Axial slice 205 of 268 of a chest CT (slice 1 is the lowest), reconstructed with the BONE kernel at 120 kVp; 1.25 mm slice thickness and 380 mm image width.
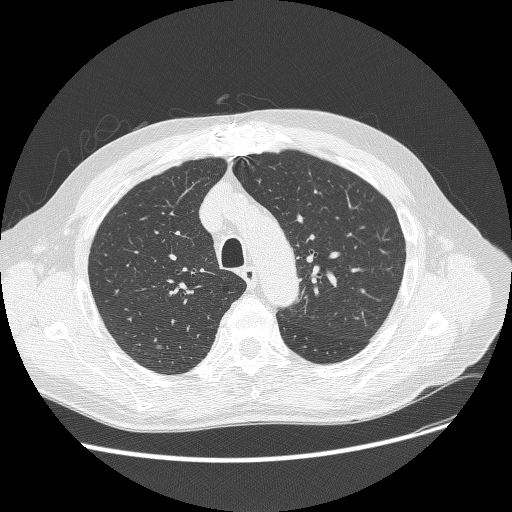
Pulmonary nodule at left=156, top=344, right=164, bottom=349 (box = the union of the readers' outlines on this slice), outlined by three of the four readers; median longest diameter on this slice 4.8 mm (readers' outlines 4.2–6.3 mm). Ratings, median across the readers with their spread, for the whole nodule: texture 1/5 (non-solid) from all three readers; median margin 2/5 (readers ranged 1/5 (indistinct) to 3/5); median sphericity 3/5 (ovoid) (readers ranged 3/5 (ovoid) to 5/5 (round)); calcification absent from all three readers; internal structure soft tissue, all three readers agreeing; subtlety 2/5 at the median of three readers, spread 1–2; malignancy likelihood 3/5 from all three readers. Scale key (1–5): texture non-solid→solid, margin indistinct→circumscribed, sphericity linear→round, subtlety extremely subtle→obvious, malignancy likelihood highly unlikely→highly suspicious of cancer. Box edges are in pixels from the top-left corner of the image.